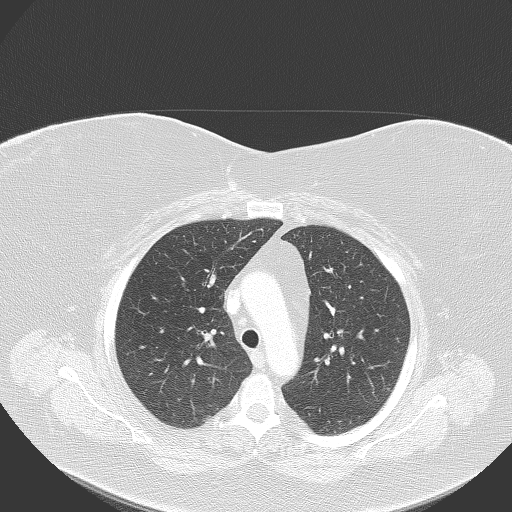
Chest CT, axial plane, 120 kVp, kernel B70f. Slice 243/320 from the bottom of the scan; thickness 2.00 mm; image width 393 mm.
Pulmonary nodule, outlined by two of the four readers. Box on this slice left=201, top=415, right=211, bottom=422, the union of the readers' outlines on this slice; the two outlines give a longest diameter on this slice between 6.0 and 8.6 mm. Ratings across the readers, for the whole nodule: texture from 1/5 (non-solid) to 4/5 across the two readers; margin from 2/5 to 3/5 across the two readers; sphericity from 3/5 (ovoid) to 5/5 (round) across the two readers; calcification absent, both readers agreeing; internal structure soft tissue from both readers; subtlety from 1/5 to 3/5 across the two readers; malignancy likelihood 2–3/5 (the readers disagree). Scale key (1–5): texture non-solid→solid, margin indistinct→circumscribed, sphericity linear→round, subtlety extremely subtle→obvious, malignancy likelihood highly unlikely→highly suspicious of cancer. Box edges are in pixels from the top-left corner of the image.